Axial chest CT slice 114 of 137 (counted from the lowest slice); tube voltage 120 kVp, convolution kernel STANDARD; slices 2.50 mm thick, image width 380 mm.
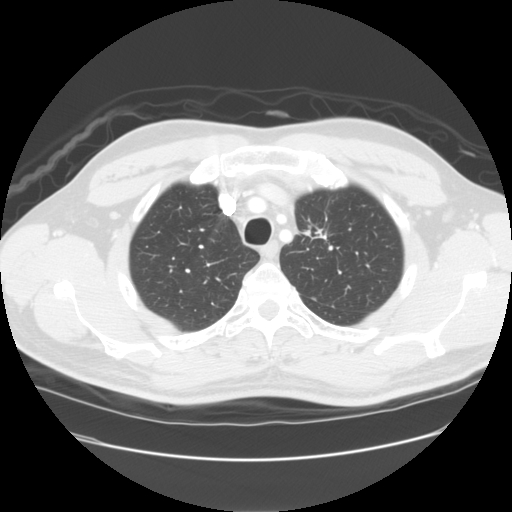
Pulmonary nodule, outlined by all four readers, three of them on this slice. Box on this slice left=298, top=217, right=329, bottom=239, the union of the readers' outlines on this slice; median longest diameter on this slice 19.8 mm (readers' outlines 15.7–24.2 mm). Ratings, median across the readers with their spread, for the whole nodule: median texture 5/5 (solid) (readers ranged 4/5 to 5/5 (solid)); margin 3.5/5 at the median of four readers, spread 2/5 to 4/5; median sphericity 3.5/5 (readers ranged 3/5 (ovoid) to 5/5 (round)); calcification absent from all four readers; internal structure soft tissue, all four readers agreeing; subtlety 5/5 from all four readers; malignancy likelihood 5/5 at the median of four readers, spread 4–5. Scale key (1–5): texture non-solid→solid, margin indistinct→circumscribed, sphericity linear→round, subtlety extremely subtle→obvious, malignancy likelihood highly unlikely→highly suspicious of cancer. Box edges are in pixels from the top-left corner of the image.